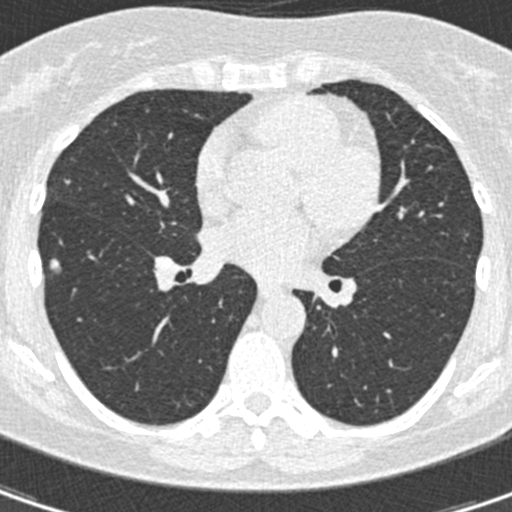
One axial slice (228 of 441, counting up from the lowest) of a chest CT acquired at 120 kVp with the B30f kernel; the image is 266 mm wide and the slice is 0.75 mm thick.
Pulmonary nodule at left=49, top=258, right=62, bottom=274 (box = the union of the readers' outlines on this slice), outlined by three of the four readers; median longest diameter on this slice 8.4 mm (readers' outlines 6.8–9.1 mm). Median ratings and the readers' spread, for the whole nodule: median texture 5/5 (solid) (readers ranged 4/5 to 5/5 (solid)); median margin 4/5 (readers ranged 4/5 to 5/5 (circumscribed)); median sphericity 4/5 (readers ranged 4/5 to 5/5 (round)); calcification: absent (two), solid calcification (one); internal structure soft tissue from all three readers; subtlety 4/5 at the median of three readers, spread 4–5; median malignancy likelihood 1/5 (readers ranged 1–3). Scale key (1–5): texture non-solid→solid, margin indistinct→circumscribed, sphericity linear→round, subtlety extremely subtle→obvious, malignancy likelihood highly unlikely→highly suspicious of cancer. Box edges are in pixels from the top-left corner of the image.